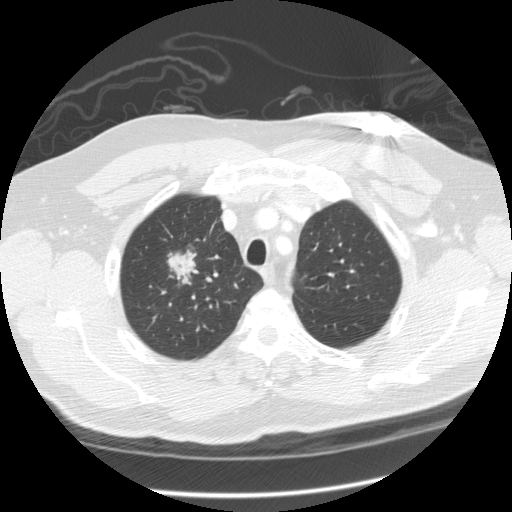
One axial slice (251 of 305, counting up from the lowest) of a chest CT acquired at 120 kVp with the STANDARD kernel; the image is 375 mm wide and the slice is 1.25 mm thick.
Pulmonary nodule, outlined by three of the four readers. Box on this slice left=166, top=245, right=200, bottom=290, the union of the readers' outlines on this slice; median longest diameter on this slice 29.3 mm (readers' outlines 25.6–33.8 mm). Ratings, median across the readers with their spread, for the whole nodule: median texture 4/5 (readers ranged 3/5 (part-solid) to 5/5 (solid)); margin 3/5 at the median of three readers, spread 1/5 (indistinct) to 4/5; median sphericity 3/5 (ovoid) (readers ranged 2/5 to 3/5 (ovoid)); calcification absent, all three readers agreeing; internal structure soft tissue, all three readers agreeing; subtlety 5/5, all three readers agreeing; malignancy likelihood 5/5, all three readers agreeing. Scale key (1–5): texture non-solid→solid, margin indistinct→circumscribed, sphericity linear→round, subtlety extremely subtle→obvious, malignancy likelihood highly unlikely→highly suspicious of cancer. Box edges are in pixels from the top-left corner of the image.